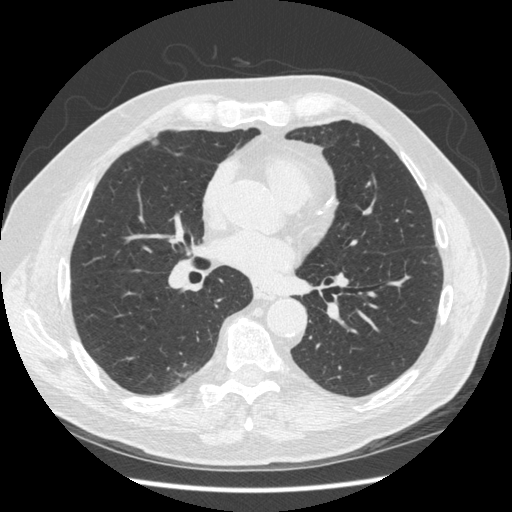
Axial chest CT slice 216 of 477 (counted from the lowest slice); tube voltage 120 kVp, convolution kernel STANDARD; slices 1.25 mm thick, image width 360 mm.
Pulmonary nodule outlined by three of the four readers; box left=151, top=138, right=160, bottom=147 (the union of the readers' outlines on this slice); longest diameter on this slice 6.4 mm on average over the three outlines (6.0–6.7 mm). Ratings, by the readers' most common answer with dissent counted, for the whole nodule: texture 5/5 (solid), all three readers agreeing; most readers (two of three) put margin at 5/5 (circumscribed), others 3/5 (one); sphericity split among the readers: 3/5 (ovoid) (one), 4/5 (one), 5/5 (round) (one); calcification absent from all three readers; internal structure soft tissue, all three readers agreeing; subtlety split among the readers: 3/5 (one), 4/5 (one), 5/5 (one); malignancy likelihood 3/5 by two of three readers; the rest gave 2/5 (one). Scale key (1–5): texture non-solid→solid, margin indistinct→circumscribed, sphericity linear→round, subtlety extremely subtle→obvious, malignancy likelihood highly unlikely→highly suspicious of cancer. Box edges are in pixels from the top-left corner of the image.